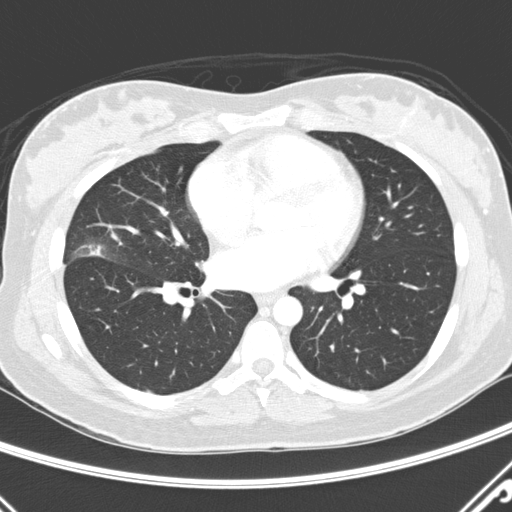
Axial slice 138 of 290 of a chest CT (slice 1 is the lowest), reconstructed with the D kernel at 120 kVp; 2.00 mm slice thickness and 332 mm image width.
Pulmonary nodule, outlined by all four readers. Box on this slice left=77, top=244, right=104, bottom=258, the union of the readers' outlines on this slice; longest diameter on this slice 11.6 mm on average over the four outlines (7.4–17.9 mm). Ratings, by the readers' most common answer with dissent counted, for the whole nodule: texture split among the readers: 3/5 (part-solid) (two), 5/5 (solid) (two); margin 1/5 (indistinct) by two of four readers; the rest gave 2/5 (one), 3/5 (one); sphericity 3/5 (ovoid) by two of four readers; the rest gave 2/5 (one), 4/5 (one); calcification absent, all four readers agreeing; internal structure soft tissue, all four readers agreeing; subtlety 5/5 from all four readers; malignancy likelihood split among the readers: 3/5 (two), 5/5 (two). Scale key (1–5): texture non-solid→solid, margin indistinct→circumscribed, sphericity linear→round, subtlety extremely subtle→obvious, malignancy likelihood highly unlikely→highly suspicious of cancer. Box edges are in pixels from the top-left corner of the image.